Axial slice 88 of 137 of a chest CT (slice 1 is the lowest), reconstructed with the STANDARD kernel at 120 kVp; 2.50 mm slice thickness and 400 mm image width.
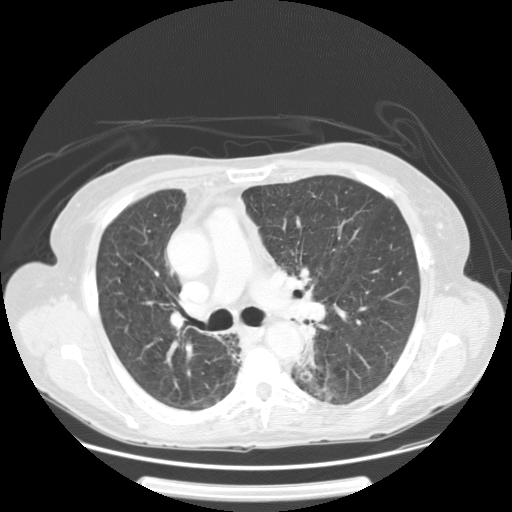
No nodule of 3 mm or larger was outlined by any of the four readers on this slice.